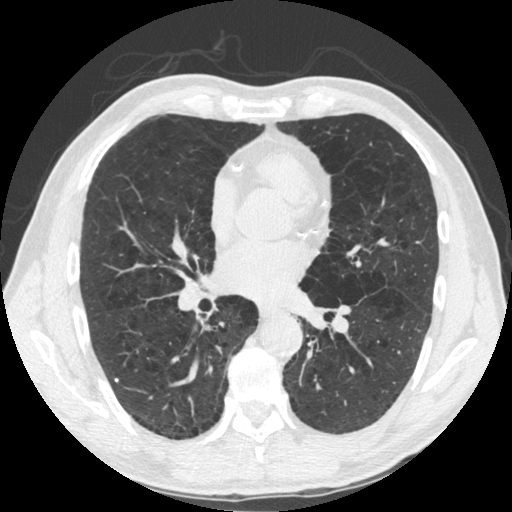
Slice 254/535 of a chest CT, counting up from the lowest; image width 340 mm, slice thickness 1.25 mm. Pulmonary nodule outlined by one of the four readers; box left=114, top=378, right=119, bottom=383 (that reader's outline on this slice); longest diameter on this slice 3.9 mm. Ratings by that reader, for the whole nodule: texture 5/5 (solid); margin 5/5 (circumscribed); sphericity 5/5 (round); calcification solid calcification; internal structure soft tissue; subtlety 5/5; malignancy likelihood 1/5. Scale key (1–5): texture non-solid→solid, margin indistinct→circumscribed, sphericity linear→round, subtlety extremely subtle→obvious, malignancy likelihood highly unlikely→highly suspicious of cancer. Box edges are in pixels from the top-left corner of the image.
Scan settings: 120 kVp, STANDARD reconstruction kernel.